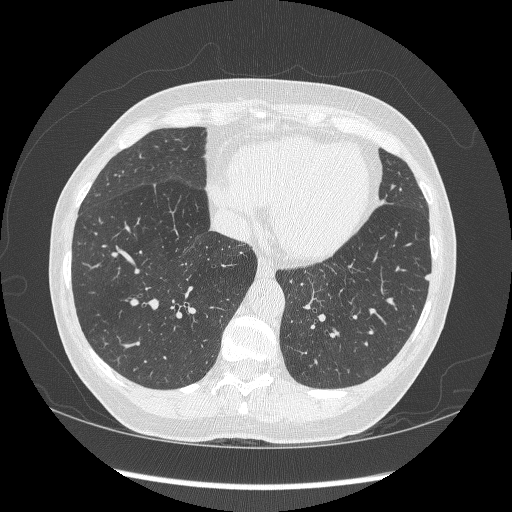
This is axial slice 107 of 268 (slice 1 is the lowest) of a chest CT; the image is 360 mm wide and the slice is 1.25 mm thick. Pulmonary nodule at left=424, top=273, right=431, bottom=281 (box = the union of the readers' outlines on this slice), outlined by all four readers; median longest diameter on this slice 5.5 mm (readers' outlines 5.1–6.6 mm). Ratings, median across the readers with their spread, for the whole nodule: median texture 5/5 (solid) (readers ranged 4/5 to 5/5 (solid)); median margin 4.5/5 (readers ranged 4/5 to 5/5 (circumscribed)); median sphericity 4/5 (readers ranged 3/5 (ovoid) to 4/5); calcification absent from all four readers; internal structure soft tissue from all four readers; median subtlety 4/5 (readers ranged 3–5); malignancy likelihood 3/5 at the median of four readers, spread 2–3. Scale key (1–5): texture non-solid→solid, margin indistinct→circumscribed, sphericity linear→round, subtlety extremely subtle→obvious, malignancy likelihood highly unlikely→highly suspicious of cancer. Box edges are in pixels from the top-left corner of the image.
Tube voltage 120 kVp; convolution kernel BONE.